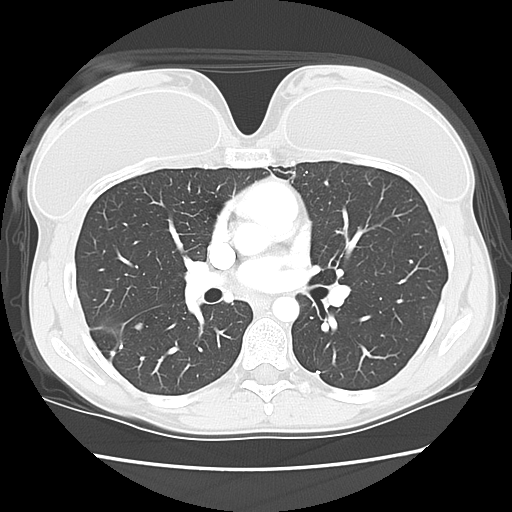
Chest CT, axial plane, 120 kVp, kernel LUNG. Slice 77/129 from the bottom of the scan; thickness 2.50 mm; image width 320 mm.
Pulmonary nodule at left=134, top=322, right=143, bottom=331 (box = the union of the readers' outlines on this slice), outlined by all four readers; longest diameter on this slice 5.0–6.4 mm across the four outlines. The readers' ratings, as ranges where they differ, for the whole nodule: texture 5/5 (solid), all four readers agreeing; margin from 4/5 to 5/5 (circumscribed) across the four readers; sphericity from 3/5 (ovoid) to 5/5 (round) across the four readers; calcification: solid calcification (two), laminated calcification (one), absent (one); internal structure soft tissue from all four readers; subtlety 4–5/5 (the readers disagree); malignancy likelihood 1–3/5 (the readers disagree). Scale key (1–5): texture non-solid→solid, margin indistinct→circumscribed, sphericity linear→round, subtlety extremely subtle→obvious, malignancy likelihood highly unlikely→highly suspicious of cancer. Box edges are in pixels from the top-left corner of the image.